Chest CT, axial plane, 120 kVp, kernel B50f. Slice 577/733 from the bottom of the scan; thickness 0.60 mm; image width 326 mm.
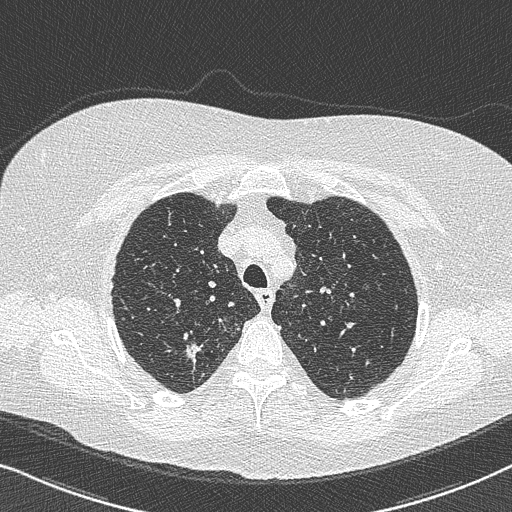
Pulmonary nodule outlined by all four readers; box left=184, top=341, right=202, bottom=372 (the union of the readers' outlines on this slice); median longest diameter on this slice 13.9 mm (readers' outlines 11.1–17.5 mm). Median ratings and the readers' spread, for the whole nodule: median texture 5/5 (solid) (readers ranged 4/5 to 5/5 (solid)); margin 3/5 at the median of four readers, spread 1/5 (indistinct) to 4/5; median sphericity 3/5 (ovoid) (readers ranged 2/5 to 5/5 (round)); calcification absent from all four readers; internal structure soft tissue from all four readers; median subtlety 5/5 (readers ranged 4–5); median malignancy likelihood 4/5 (readers ranged 4–5). Scale key (1–5): texture non-solid→solid, margin indistinct→circumscribed, sphericity linear→round, subtlety extremely subtle→obvious, malignancy likelihood highly unlikely→highly suspicious of cancer. Box edges are in pixels from the top-left corner of the image.